Axial slice 104 of 481 of a chest CT (slice 1 is the lowest), reconstructed with the STANDARD kernel at 120 kVp; 1.25 mm slice thickness and 310 mm image width.
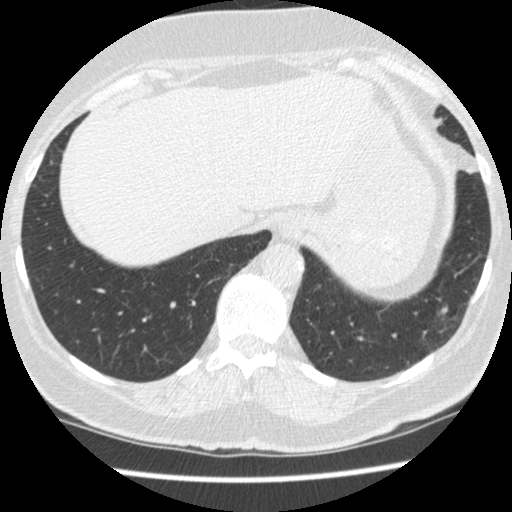
Pulmonary nodule, outlined by all four readers. Box on this slice left=436, top=301, right=449, bottom=318, the union of the readers' outlines on this slice; the four outlines give a longest diameter on this slice between 4.4 and 11.4 mm. Ratings across the readers, for the whole nodule: texture 5/5 (solid), all four readers agreeing; margin from 4/5 to 5/5 (circumscribed) across the four readers; sphericity from 4/5 to 5/5 (round) across the four readers; calcification absent, all four readers agreeing; internal structure soft tissue from all four readers; subtlety 4–5/5 (the readers disagree); malignancy likelihood from 2/5 to 5/5 across the four readers. Scale key (1–5): texture non-solid→solid, margin indistinct→circumscribed, sphericity linear→round, subtlety extremely subtle→obvious, malignancy likelihood highly unlikely→highly suspicious of cancer. Box edges are in pixels from the top-left corner of the image.